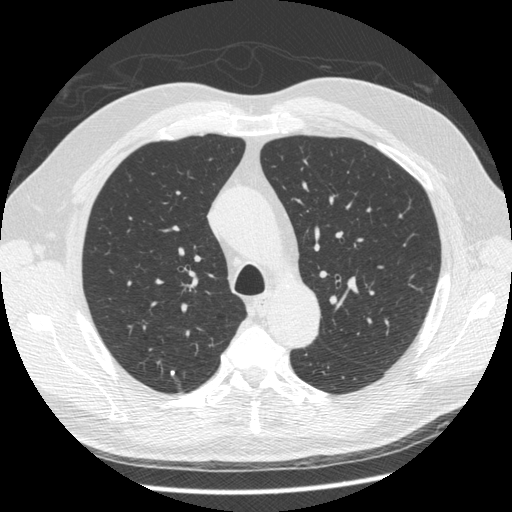
One axial slice (372 of 519, counting up from the lowest) of a chest CT acquired at 120 kVp with the STANDARD kernel; the image is 360 mm wide and the slice is 1.25 mm thick.
Pulmonary nodule outlined by one of the four readers; box left=171, top=371, right=175, bottom=376 (that reader's outline on this slice); longest diameter on this slice 4.1 mm. Ratings by that reader, for the whole nodule: texture 5/5 (solid); margin 5/5 (circumscribed); sphericity 5/5 (round); calcification solid calcification; internal structure soft tissue; subtlety 4/5; malignancy likelihood 1/5. Scale key (1–5): texture non-solid→solid, margin indistinct→circumscribed, sphericity linear→round, subtlety extremely subtle→obvious, malignancy likelihood highly unlikely→highly suspicious of cancer. Box edges are in pixels from the top-left corner of the image.